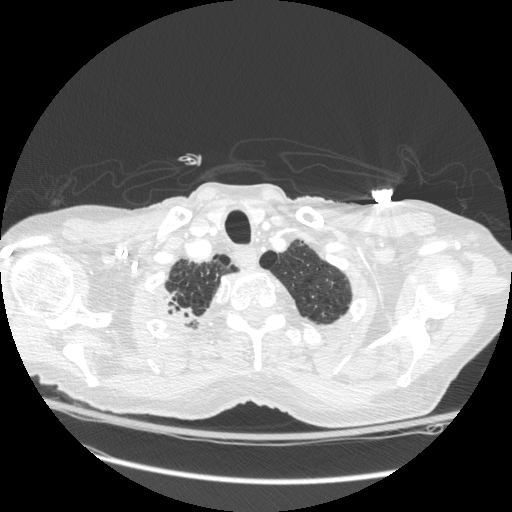
Chest CT, axial plane, 120 kVp, kernel STANDARD. Slice 249/272 from the bottom of the scan; thickness 1.25 mm; image width 380 mm.
Pulmonary nodule, outlined by all four readers, one of them on this slice. Box on this slice left=161, top=289, right=195, bottom=324, the one reader's outline on this slice; longest diameter on this slice 31.3 mm. The readers' ratings, as ranges where they differ, for the whole nodule: texture 5/5 (solid) from all four readers; margin from 3/5 to 5/5 (circumscribed) across the four readers; sphericity from 3/5 (ovoid) to 4/5 across the four readers; calcification absent, all four readers agreeing; internal structure soft tissue, all four readers agreeing; subtlety 5/5 from all four readers; malignancy likelihood rated between 4 and 5 out of 5 by the four readers. Scale key (1–5): texture non-solid→solid, margin indistinct→circumscribed, sphericity linear→round, subtlety extremely subtle→obvious, malignancy likelihood highly unlikely→highly suspicious of cancer. Box edges are in pixels from the top-left corner of the image.